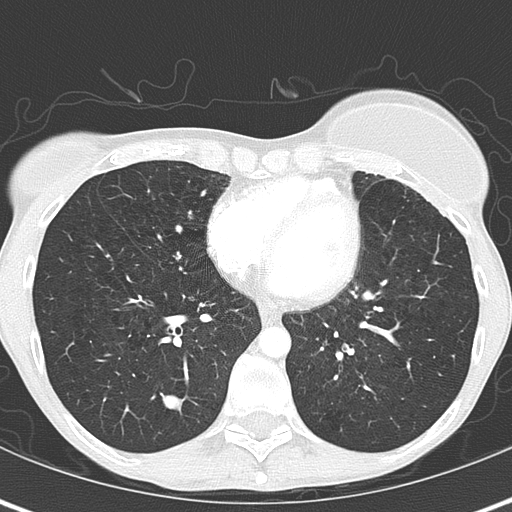
One axial slice (161 of 345, counting up from the lowest) of a chest CT acquired at 120 kVp with the B70f kernel; the image is 277 mm wide and the slice is 2.00 mm thick.
Pulmonary nodule at left=162, top=395, right=182, bottom=413 (box = the union of the readers' outlines on this slice), outlined by all four readers; the four outlines give a longest diameter on this slice between 10.3 and 13.0 mm. The readers' ratings, as ranges where they differ, for the whole nodule: texture 5/5 (solid), all four readers agreeing; margin 5/5 (circumscribed) from all four readers; sphericity from 3/5 (ovoid) to 5/5 (round) across the four readers; calcification split among the readers: laminated calcification (two), solid calcification (two); internal structure soft tissue from all four readers; subtlety 5/5, all four readers agreeing; malignancy likelihood 1/5, all four readers agreeing. Scale key (1–5): texture non-solid→solid, margin indistinct→circumscribed, sphericity linear→round, subtlety extremely subtle→obvious, malignancy likelihood highly unlikely→highly suspicious of cancer. Box edges are in pixels from the top-left corner of the image.